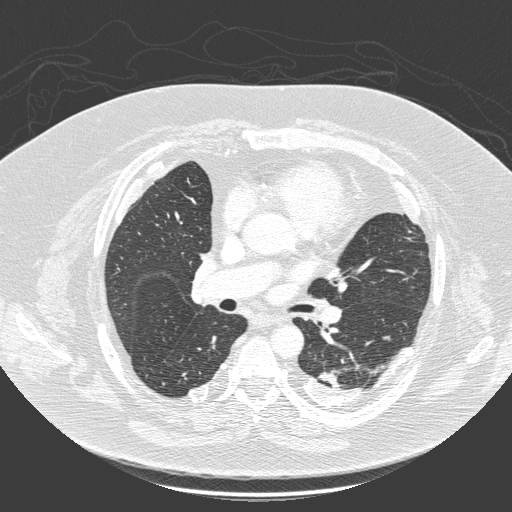
Axial slice 135 of 280 of a chest CT (slice 1 is the lowest), reconstructed with the D kernel at 140 kVp; 1.00 mm slice thickness and 410 mm image width.
Pulmonary nodule at left=383, top=336, right=390, bottom=340 (box = the union of the readers' outlines on this slice), outlined by three of the four readers; longest diameter on this slice 4.8 mm on average over the three outlines (4.3–5.8 mm). Ratings, by the readers' most common answer with dissent counted, for the whole nodule: texture 5/5 (solid) by two of three readers; the rest gave 4/5 (one); most readers (two of three) put margin at 4/5, others 5/5 (circumscribed) (one); sphericity split among the readers: 2/5 (one), 3/5 (ovoid) (one), 4/5 (one); calcification absent, all three readers agreeing; internal structure soft tissue, all three readers agreeing; most readers (two of three) put subtlety at 3/5, others 4/5 (one); malignancy likelihood 3/5 by two of three readers; the rest gave 2/5 (one). Scale key (1–5): texture non-solid→solid, margin indistinct→circumscribed, sphericity linear→round, subtlety extremely subtle→obvious, malignancy likelihood highly unlikely→highly suspicious of cancer. Box edges are in pixels from the top-left corner of the image.